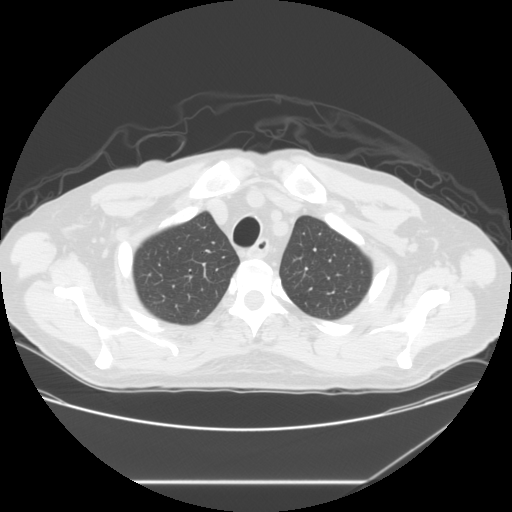
Slice 113/133 of a chest CT, counting up from the lowest; image width 400 mm, slice thickness 2.50 mm. No nodule 3 mm or larger was outlined here by any reader.
Tube voltage 120 kVp; convolution kernel STANDARD.